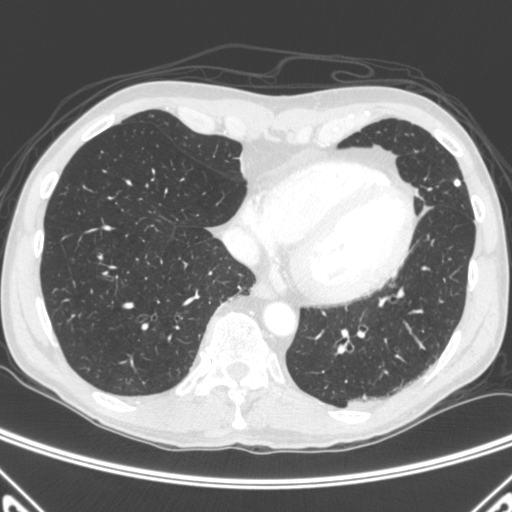
Slice 129/445 of a chest CT, counting up from the lowest; image width 346 mm, slice thickness 1.50 mm. Pulmonary nodule at left=453, top=178, right=461, bottom=187 (box = the union of the readers' outlines on this slice), outlined by all four readers; longest diameter on this slice 5.3–6.0 mm across the four outlines. The readers' ratings, as ranges where they differ, for the whole nodule: texture from 4/5 to 5/5 (solid) across the four readers; margin 5/5 (circumscribed) from all four readers; sphericity from 4/5 to 5/5 (round) across the four readers; calcification: solid calcification (three), central calcification (one); internal structure soft tissue from all four readers; subtlety 5/5, all four readers agreeing; malignancy likelihood 1/5 from all four readers. Scale key (1–5): texture non-solid→solid, margin indistinct→circumscribed, sphericity linear→round, subtlety extremely subtle→obvious, malignancy likelihood highly unlikely→highly suspicious of cancer. Box edges are in pixels from the top-left corner of the image.
Tube voltage 120 kVp; convolution kernel C.